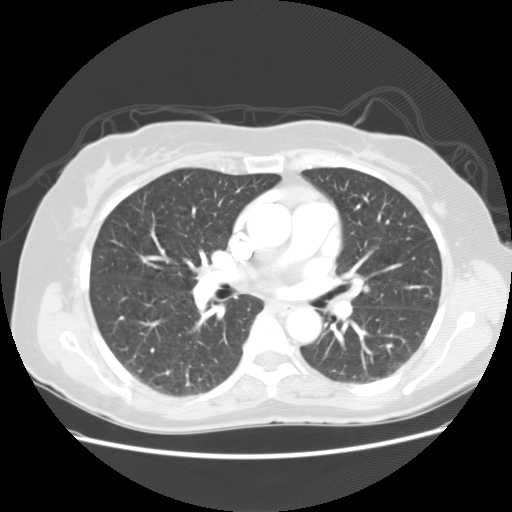
Chest CT, axial plane, 120 kVp, kernel STANDARD. Slice 66/113 from the bottom of the scan; thickness 2.50 mm; image width 360 mm.
Pulmonary nodule outlined by one of the four readers; box left=364, top=285, right=370, bottom=292 (that reader's outline on this slice); longest diameter on this slice 6.0 mm. That reader's ratings, for the whole nodule: texture 5/5 (solid); margin 5/5 (circumscribed); sphericity 4/5; calcification solid calcification; internal structure soft tissue; subtlety 4/5; malignancy likelihood 1/5. Scale key (1–5): texture non-solid→solid, margin indistinct→circumscribed, sphericity linear→round, subtlety extremely subtle→obvious, malignancy likelihood highly unlikely→highly suspicious of cancer. Box edges are in pixels from the top-left corner of the image.